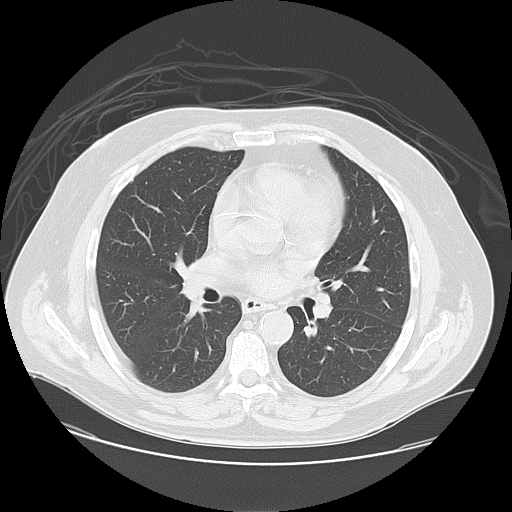
Axial slice 80 of 133 of a chest CT (slice 1 is the lowest), reconstructed with the LUNG kernel at 120 kVp; 2.50 mm slice thickness and 420 mm image width.
No nodule of 3 mm or larger was outlined by any of the four readers on this slice.